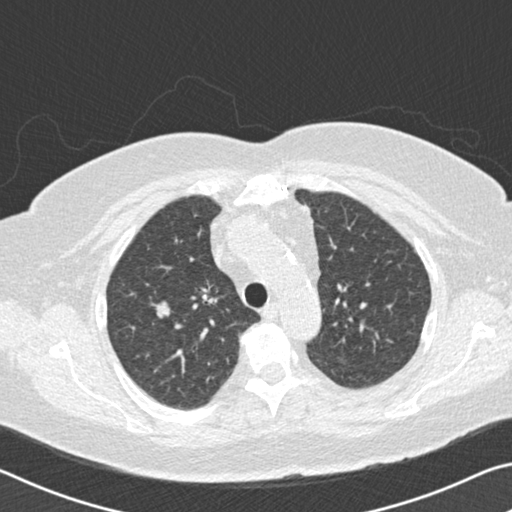
Axial chest CT slice 128 of 167 (counted from the lowest slice); tube voltage 120 kVp, convolution kernel B30f; slices 2.00 mm thick, image width 340 mm.
Pulmonary nodule, outlined by all four readers. Box on this slice left=152, top=300, right=171, bottom=318, the union of the readers' outlines on this slice; the four outlines give a longest diameter on this slice between 10.7 and 14.9 mm. Ratings across the readers, for the whole nodule: texture 5/5 (solid) from all four readers; margin from 4/5 to 5/5 (circumscribed) across the four readers; sphericity from 3/5 (ovoid) to 5/5 (round) across the four readers; calcification absent from all four readers; internal structure soft tissue, all four readers agreeing; subtlety rated between 4 and 5 out of 5 by the four readers; malignancy likelihood 3–5/5 (the readers disagree). Scale key (1–5): texture non-solid→solid, margin indistinct→circumscribed, sphericity linear→round, subtlety extremely subtle→obvious, malignancy likelihood highly unlikely→highly suspicious of cancer. Box edges are in pixels from the top-left corner of the image.